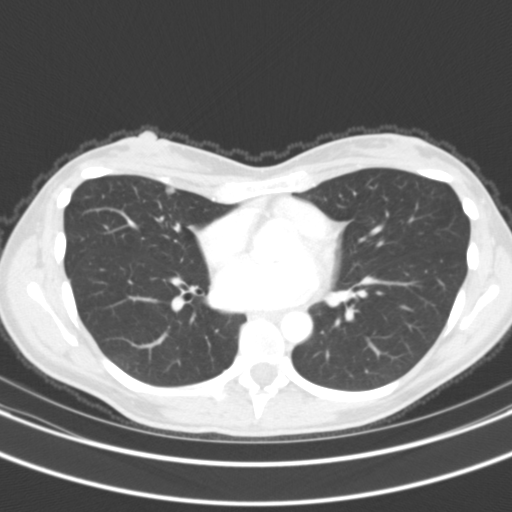
Axial slice 57 of 116 of a chest CT (slice 1 is the lowest), reconstructed with the B31s kernel at 130 kVp; 3.00 mm slice thickness and 301 mm image width.
Pulmonary nodule outlined by three of the four readers; box left=165, top=186, right=176, bottom=195 (the union of the readers' outlines on this slice); longest diameter on this slice 6.8 mm on average over the three outlines (6.6–6.9 mm). The readers' prevailing ratings and who disagreed, for the whole nodule: texture 5/5 (solid) by two of three readers; the rest gave 4/5 (one); most readers (two of three) put margin at 3/5, others 4/5 (one); most readers (two of three) put sphericity at 4/5, others 3/5 (ovoid) (one); calcification absent, all three readers agreeing; internal structure soft tissue, all three readers agreeing; subtlety split among the readers: 3/5 (one), 4/5 (one), 5/5 (one); malignancy likelihood split among the readers: 1/5 (one), 2/5 (one), 3/5 (one). Scale key (1–5): texture non-solid→solid, margin indistinct→circumscribed, sphericity linear→round, subtlety extremely subtle→obvious, malignancy likelihood highly unlikely→highly suspicious of cancer. Box edges are in pixels from the top-left corner of the image.